Axial slice 315 of 733 of a chest CT (slice 1 is the lowest), reconstructed with the B50f kernel at 120 kVp; 0.60 mm slice thickness and 326 mm image width.
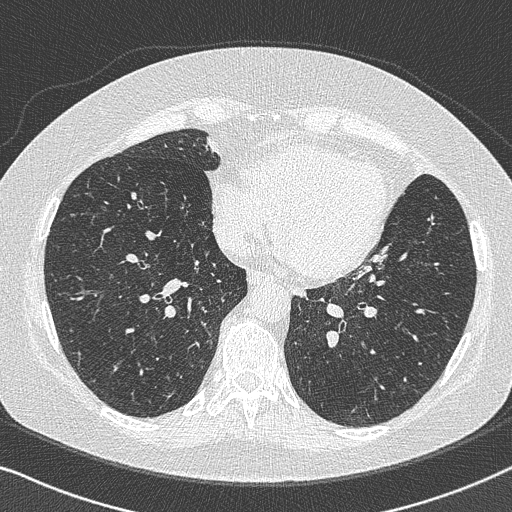
None of the four readers outlined a nodule of 3 mm or more on this slice.